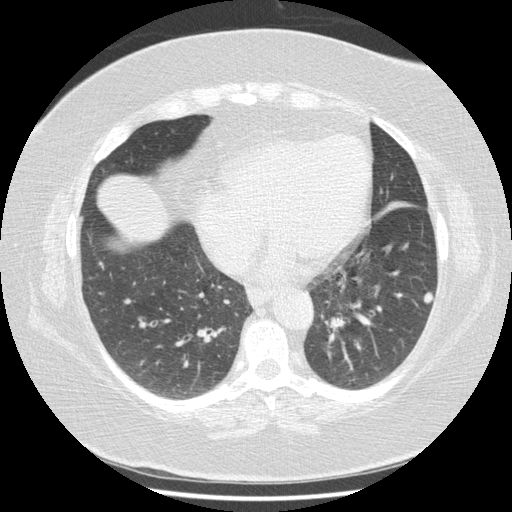
Slice 169/417 of a chest CT, counting up from the lowest; image width 360 mm, slice thickness 1.25 mm. Pulmonary nodule, outlined by all four readers. Box on this slice left=422, top=291, right=434, bottom=305, the union of the readers' outlines on this slice; longest diameter on this slice 9.6 mm on average over the four outlines (8.9–10.7 mm). The readers' prevailing ratings and who disagreed, for the whole nodule: texture 5/5 (solid), all four readers agreeing; margin split among the readers: 4/5 (two), 5/5 (circumscribed) (two); most readers (three of four) put sphericity at 3/5 (ovoid), others 4/5 (one); calcification absent, all four readers agreeing; internal structure soft tissue from all four readers; most readers (three of four) put subtlety at 5/5, others 4/5 (one); malignancy likelihood 3/5 by three of four readers; the rest gave 4/5 (one). Scale key (1–5): texture non-solid→solid, margin indistinct→circumscribed, sphericity linear→round, subtlety extremely subtle→obvious, malignancy likelihood highly unlikely→highly suspicious of cancer. Box edges are in pixels from the top-left corner of the image.
Acquired at 120 kVp and reconstructed with the STANDARD kernel.